Chest CT, axial plane, 120 kVp, kernel B70f. Slice 205/333 from the bottom of the scan; thickness 2.00 mm; image width 397 mm.
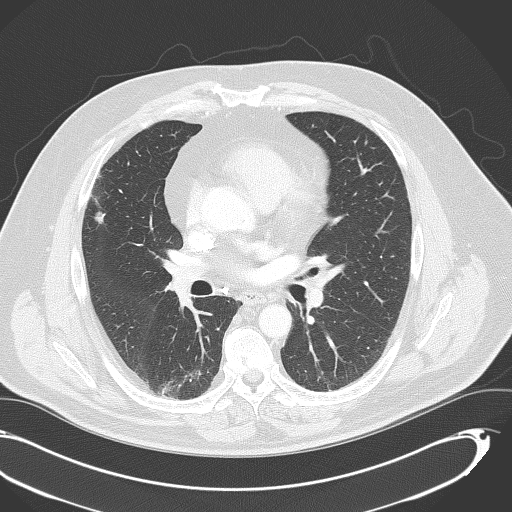
Pulmonary nodule, outlined by all four readers. Box on this slice left=94, top=211, right=106, bottom=224, the union of the readers' outlines on this slice; median longest diameter on this slice 10.1 mm (readers' outlines 8.1–10.3 mm). Median ratings and the readers' spread, for the whole nodule: texture 5/5 (solid), all four readers agreeing; median margin 4/5 (readers ranged 4/5 to 5/5 (circumscribed)); sphericity 5/5 (round) at the median of four readers, spread 4/5 to 5/5 (round); calcification: absent (three), non-central calcification (one); internal structure soft tissue from all four readers; subtlety 4.5/5 at the median of four readers, spread 3–5; malignancy likelihood 3.5/5 at the median of four readers, spread 1–4. Scale key (1–5): texture non-solid→solid, margin indistinct→circumscribed, sphericity linear→round, subtlety extremely subtle→obvious, malignancy likelihood highly unlikely→highly suspicious of cancer. Box edges are in pixels from the top-left corner of the image.